Axial slice 133 of 321 of a chest CT (slice 1 is the lowest), reconstructed with the D kernel at 120 kVp; 2.00 mm slice thickness and 285 mm image width.
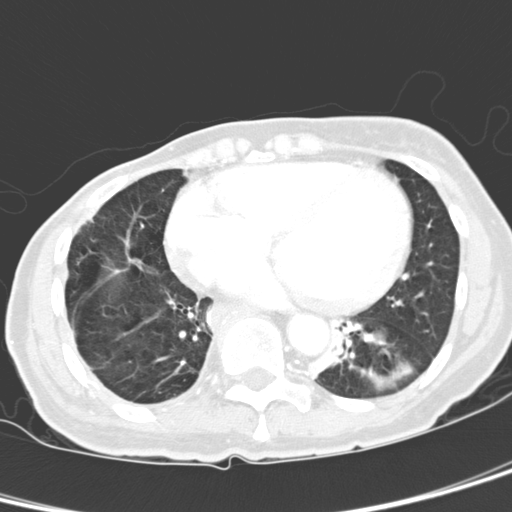
Pulmonary nodule at left=371, top=329, right=386, bottom=343 (box = the union of the readers' outlines on this slice), outlined by all four readers; median longest diameter on this slice 8.7 mm (readers' outlines 8.5–8.7 mm). Ratings, median across the readers with their spread, for the whole nodule: median texture 4.5/5 (readers ranged 4/5 to 5/5 (solid)); median margin 4.5/5 (readers ranged 3/5 to 5/5 (circumscribed)); sphericity 5/5 (round) at the median of four readers, spread 4/5 to 5/5 (round); calcification absent from all four readers; internal structure soft tissue from all four readers; subtlety 5/5 at the median of four readers, spread 4–5; median malignancy likelihood 4/5 (readers ranged 2–5). Scale key (1–5): texture non-solid→solid, margin indistinct→circumscribed, sphericity linear→round, subtlety extremely subtle→obvious, malignancy likelihood highly unlikely→highly suspicious of cancer. Box edges are in pixels from the top-left corner of the image.